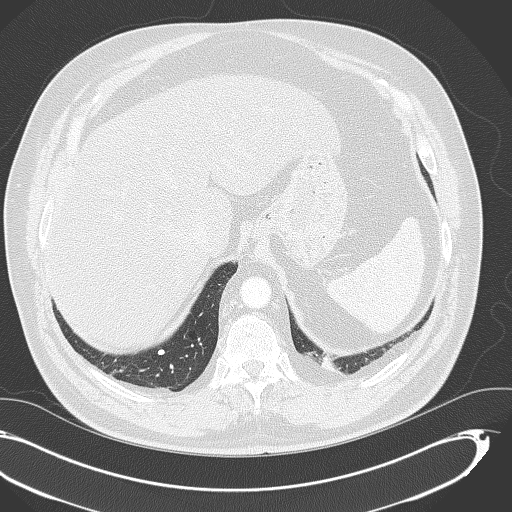
Axial chest CT slice 98 of 333 (counted from the lowest slice); tube voltage 120 kVp, convolution kernel B70f; slices 2.00 mm thick, image width 397 mm.
Pulmonary nodule outlined by all four readers; box left=157, top=348, right=165, bottom=356 (the union of the readers' outlines on this slice); median longest diameter on this slice 6.8 mm (readers' outlines 6.3–7.3 mm). Median ratings and the readers' spread, for the whole nodule: texture 5/5 (solid) from all four readers; margin 5/5 (circumscribed), all four readers agreeing; median sphericity 3.5/5 (readers ranged 3/5 (ovoid) to 4/5); calcification: solid calcification (three), central calcification (one); internal structure soft tissue, all four readers agreeing; median subtlety 5/5 (readers ranged 3–5); malignancy likelihood 1/5 from all four readers. Scale key (1–5): texture non-solid→solid, margin indistinct→circumscribed, sphericity linear→round, subtlety extremely subtle→obvious, malignancy likelihood highly unlikely→highly suspicious of cancer. Box edges are in pixels from the top-left corner of the image.